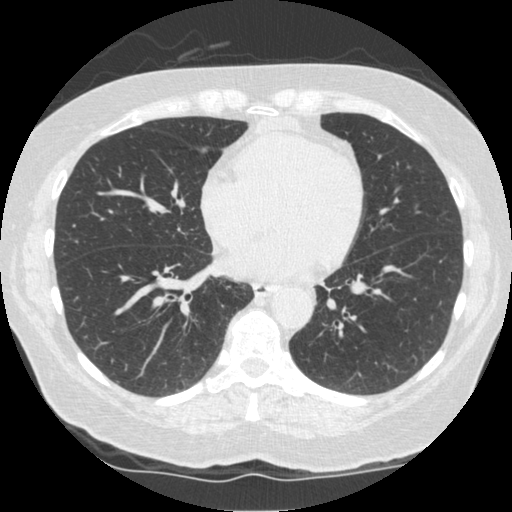
Axial slice 195 of 519 of a chest CT (slice 1 is the lowest), reconstructed with the STANDARD kernel at 120 kVp; 1.25 mm slice thickness and 330 mm image width.
Pulmonary nodule, outlined by all four readers, three of them on this slice. Box on this slice left=199, top=147, right=209, bottom=154, the union of the readers' outlines on this slice; longest diameter on this slice 2.9–6.6 mm across the three outlines. The readers' ratings, as ranges where they differ, for the whole nodule: texture 5/5 (solid) from all four readers; margin from 4/5 to 5/5 (circumscribed) across the four readers; sphericity 3/5 (ovoid) from all four readers; calcification absent, all four readers agreeing; internal structure soft tissue, all four readers agreeing; subtlety rated between 4 and 5 out of 5 by the four readers; malignancy likelihood rated between 2 and 4 out of 5 by the four readers. Scale key (1–5): texture non-solid→solid, margin indistinct→circumscribed, sphericity linear→round, subtlety extremely subtle→obvious, malignancy likelihood highly unlikely→highly suspicious of cancer. Box edges are in pixels from the top-left corner of the image.